Axial slice 61 of 166 of a chest CT (slice 1 is the lowest), reconstructed with the STANDARD kernel at 120 kVp; 2.50 mm slice thickness and 370 mm image width.
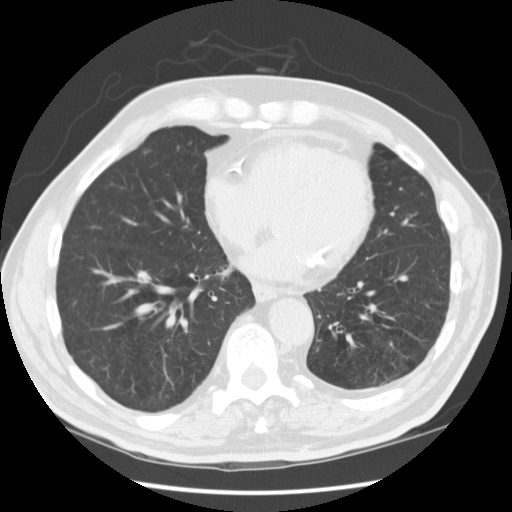
Pulmonary nodule, outlined by all four readers, three of them on this slice. Box on this slice left=143, top=150, right=151, bottom=156, the union of the readers' outlines on this slice; longest diameter on this slice 1.0–6.5 mm across the three outlines. The readers' ratings, as ranges where they differ, for the whole nodule: texture from 1/5 (non-solid) to 5/5 (solid) across the four readers; margin from 2/5 to 5/5 (circumscribed) across the four readers; sphericity from 4/5 to 5/5 (round) across the four readers; calcification absent from all four readers; internal structure soft tissue, all four readers agreeing; subtlety from 1/5 to 4/5 across the four readers; malignancy likelihood 2/5, all four readers agreeing. Scale key (1–5): texture non-solid→solid, margin indistinct→circumscribed, sphericity linear→round, subtlety extremely subtle→obvious, malignancy likelihood highly unlikely→highly suspicious of cancer. Box edges are in pixels from the top-left corner of the image.